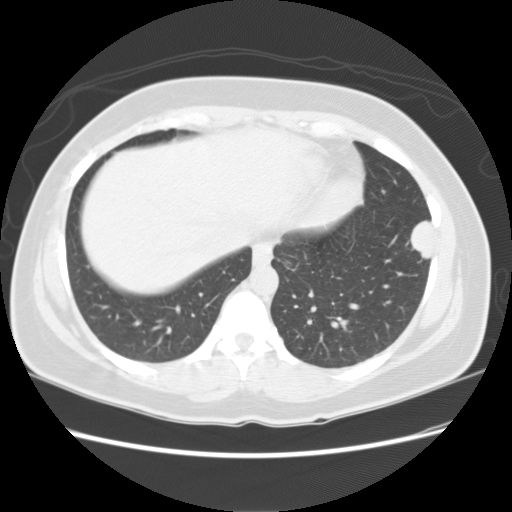
Axial chest CT slice 50 of 127 (counted from the lowest slice); tube voltage 120 kVp, convolution kernel STANDARD; slices 2.50 mm thick, image width 360 mm.
Pulmonary nodule at left=410, top=220, right=434, bottom=259 (box = the union of the readers' outlines on this slice), outlined by all four readers; the four outlines give a longest diameter on this slice between 26.8 and 27.6 mm. Ratings across the readers, for the whole nodule: texture 5/5 (solid) from all four readers; margin from 4/5 to 5/5 (circumscribed) across the four readers; sphericity from 3/5 (ovoid) to 5/5 (round) across the four readers; calcification absent, all four readers agreeing; internal structure soft tissue from all four readers; subtlety 5/5 from all four readers; malignancy likelihood 3–5/5 (the readers disagree). Scale key (1–5): texture non-solid→solid, margin indistinct→circumscribed, sphericity linear→round, subtlety extremely subtle→obvious, malignancy likelihood highly unlikely→highly suspicious of cancer. Box edges are in pixels from the top-left corner of the image.